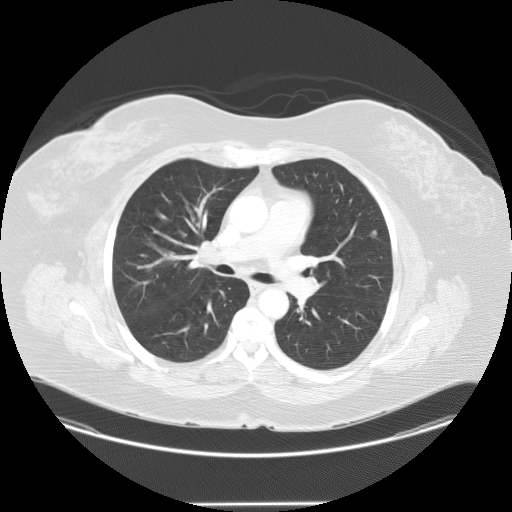
One axial slice (49 of 95, counting up from the lowest) of a chest CT acquired at 120 kVp with the STANDARD kernel; the image is 440 mm wide and the slice is 2.50 mm thick.
Pulmonary nodule at left=370, top=230, right=377, bottom=237 (box = the union of the readers' outlines on this slice), outlined by all four readers; longest diameter on this slice 5.4–7.3 mm across the four outlines. Ratings across the readers, for the whole nodule: texture 5/5 (solid), all four readers agreeing; margin from 4/5 to 5/5 (circumscribed) across the four readers; sphericity from 3/5 (ovoid) to 5/5 (round) across the four readers; calcification absent from all four readers; internal structure soft tissue from all four readers; subtlety 3–4/5 (the readers disagree); malignancy likelihood 2–3/5 (the readers disagree). Scale key (1–5): texture non-solid→solid, margin indistinct→circumscribed, sphericity linear→round, subtlety extremely subtle→obvious, malignancy likelihood highly unlikely→highly suspicious of cancer. Box edges are in pixels from the top-left corner of the image.